Chest CT, axial plane, 120 kVp, kernel STANDARD. Slice 160/295 from the bottom of the scan; thickness 2.50 mm; image width 360 mm.
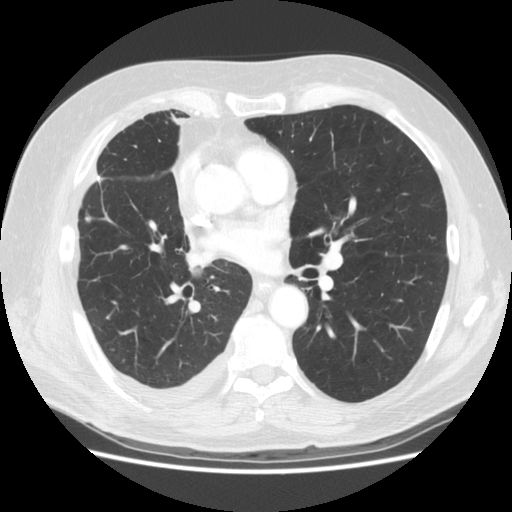
Pulmonary nodule outlined by all four readers, three of them on this slice; box left=84, top=216, right=91, bottom=223 (the union of the readers' outlines on this slice); the three outlines give a longest diameter on this slice between 3.8 and 6.5 mm. Ratings across the readers, for the whole nodule: texture 5/5 (solid), all four readers agreeing; margin from 4/5 to 5/5 (circumscribed) across the four readers; sphericity from 3/5 (ovoid) to 5/5 (round) across the four readers; calcification: solid calcification (three), absent (one); internal structure soft tissue from all four readers; subtlety 5/5 from all four readers; malignancy likelihood 1/5 from all four readers. Scale key (1–5): texture non-solid→solid, margin indistinct→circumscribed, sphericity linear→round, subtlety extremely subtle→obvious, malignancy likelihood highly unlikely→highly suspicious of cancer. Box edges are in pixels from the top-left corner of the image.